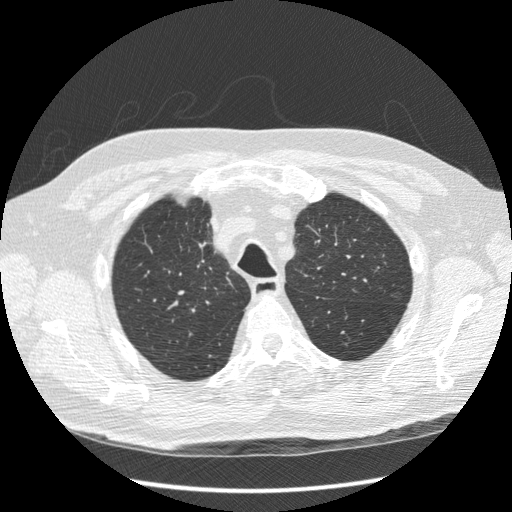
One axial slice (168 of 216, counting up from the lowest) of a chest CT acquired at 120 kVp with the STANDARD kernel; the image is 360 mm wide and the slice is 1.25 mm thick.
Pulmonary nodule, outlined by one of the four readers. Box on this slice left=390, top=291, right=401, bottom=300, that reader's outline on this slice; longest diameter on this slice 9.2 mm. Ratings by that reader, for the whole nodule: texture 1/5 (non-solid); margin 1/5 (indistinct); sphericity 4/5; calcification absent; internal structure soft tissue; subtlety 2/5; malignancy likelihood 3/5. Scale key (1–5): texture non-solid→solid, margin indistinct→circumscribed, sphericity linear→round, subtlety extremely subtle→obvious, malignancy likelihood highly unlikely→highly suspicious of cancer. Box edges are in pixels from the top-left corner of the image.